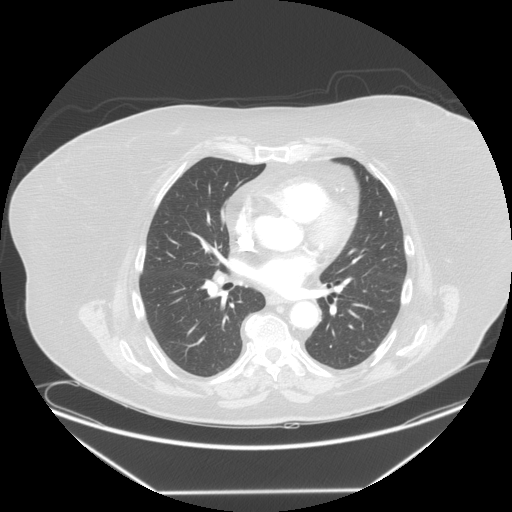
One axial slice (74 of 139, counting up from the lowest) of a chest CT acquired at 120 kVp with the STANDARD kernel; the image is 460 mm wide and the slice is 2.50 mm thick.
None of the four readers outlined a nodule of 3 mm or more on this slice.